Chest CT, axial plane, 120 kVp, kernel D. Slice 187/280 from the bottom of the scan; thickness 2.00 mm; image width 321 mm.
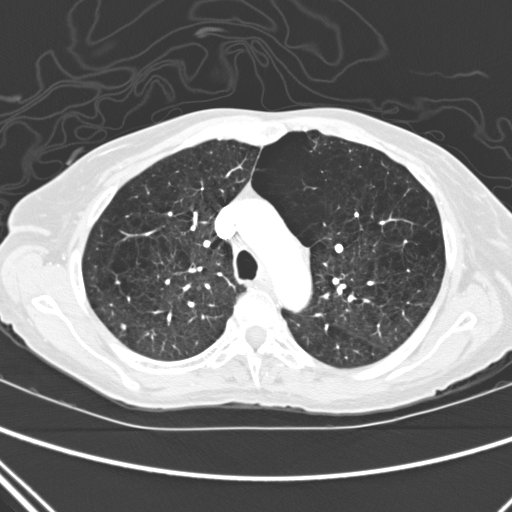
Pulmonary nodule outlined by two of the four readers; box left=121, top=323, right=126, bottom=330 (the union of the readers' outlines on this slice); longest diameter on this slice 4.9 mm on average over the two outlines (4.9 mm). The readers' prevailing ratings and who disagreed, for the whole nodule: texture 5/5 (solid), both readers agreeing; margin 5/5 (circumscribed), both readers agreeing; sphericity split among the readers: 4/5 (one), 5/5 (round) (one); calcification absent, both readers agreeing; internal structure soft tissue, both readers agreeing; subtlety split among the readers: 2/5 (one), 3/5 (one); malignancy likelihood 2/5, both readers agreeing. Scale key (1–5): texture non-solid→solid, margin indistinct→circumscribed, sphericity linear→round, subtlety extremely subtle→obvious, malignancy likelihood highly unlikely→highly suspicious of cancer. Box edges are in pixels from the top-left corner of the image.